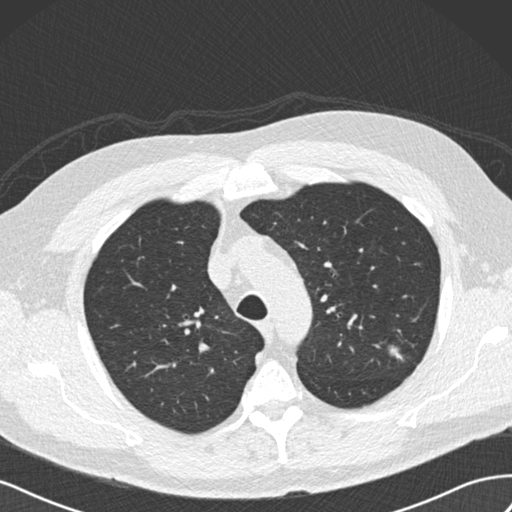
Axial chest CT slice 159 of 206 (counted from the lowest slice); 2.00 mm thick, image width 360 mm. Pulmonary nodule outlined by three of the four readers; box left=387, top=345, right=404, bottom=361 (the union of the readers' outlines on this slice); longest diameter on this slice 14.9 mm on average over the three outlines (13.0–15.9 mm). The readers' prevailing ratings and who disagreed, for the whole nodule: texture split among the readers: 1/5 (non-solid) (one), 2/5 (one), 3/5 (part-solid) (one); margin split among the readers: 1/5 (indistinct) (one), 2/5 (one), 3/5 (one); sphericity 2/5, all three readers agreeing; calcification absent from all three readers; internal structure soft tissue by two of three readers, air (one); subtlety 4/5 by two of three readers; the rest gave 3/5 (one); malignancy likelihood 4/5 by two of three readers; the rest gave 3/5 (one). Scale key (1–5): texture non-solid→solid, margin indistinct→circumscribed, sphericity linear→round, subtlety extremely subtle→obvious, malignancy likelihood highly unlikely→highly suspicious of cancer. Box edges are in pixels from the top-left corner of the image.
Acquired at 120 kVp and reconstructed with the B30f kernel.